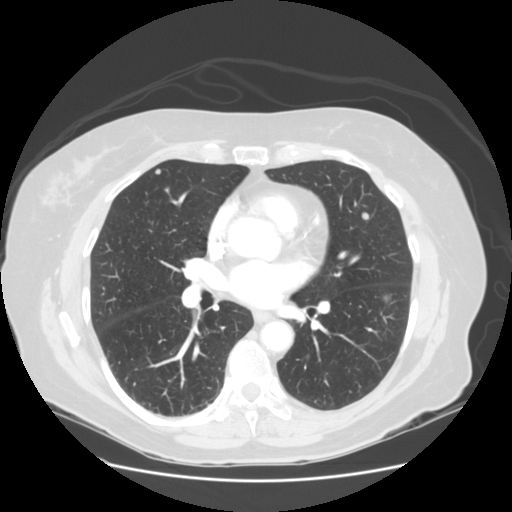
Chest CT, axial plane, 120 kVp, kernel STANDARD. Slice 67/128 from the bottom of the scan; thickness 2.50 mm; image width 380 mm.
Three pulmonary nodules are outlined on this slice; from the image's left to its right: (1) Pulmonary nodule at left=155, top=169, right=161, bottom=175 (box = the union of the readers' outlines on this slice), outlined by two of the four readers; longest diameter on this slice 5.6 mm on average over the two outlines (5.4–5.8 mm). Ratings, by the readers' most common answer with dissent counted, for the whole nodule: texture 5/5 (solid) from both readers; margin 5/5 (circumscribed) from both readers; sphericity 5/5 (round), both readers agreeing; calcification absent, both readers agreeing; internal structure soft tissue from both readers; subtlety split among the readers: 3/5 (one), 4/5 (one); malignancy likelihood split among the readers: 2/5 (one), 3/5 (one). (2) Pulmonary nodule outlined by all four readers; box left=361, top=212, right=369, bottom=221 (the union of the readers' outlines on this slice); median longest diameter on this slice 6.5 mm (readers' outlines 6.4–7.0 mm). Median ratings and the readers' spread, for the whole nodule: median texture 5/5 (solid) (readers ranged 4/5 to 5/5 (solid)); margin 4.5/5 at the median of four readers, spread 3/5 to 5/5 (circumscribed); median sphericity 4.5/5 (readers ranged 3/5 (ovoid) to 5/5 (round)); calcification absent, all four readers agreeing; internal structure soft tissue from all four readers; median subtlety 4/5 (readers ranged 3–4); median malignancy likelihood 3/5 (readers ranged 2–3). (3) Pulmonary nodule at left=382, top=295, right=391, bottom=302 (box = the union of the readers' outlines on this slice), outlined by all four readers, two of them on this slice; longest diameter on this slice 5.4–7.3 mm across the two outlines. Ratings across the readers, for the whole nodule: texture 5/5 (solid) from all four readers; margin from 4/5 to 5/5 (circumscribed) across the four readers; sphericity from 4/5 to 5/5 (round) across the four readers; calcification absent from all four readers; internal structure soft tissue, all four readers agreeing; subtlety rated between 3 and 5 out of 5 by the four readers; malignancy likelihood rated between 2 and 5 out of 5 by the four readers. Scale key (1–5): texture non-solid→solid, margin indistinct→circumscribed, sphericity linear→round, subtlety extremely subtle→obvious, malignancy likelihood highly unlikely→highly suspicious of cancer. Box edges are in pixels from the top-left corner of the image.